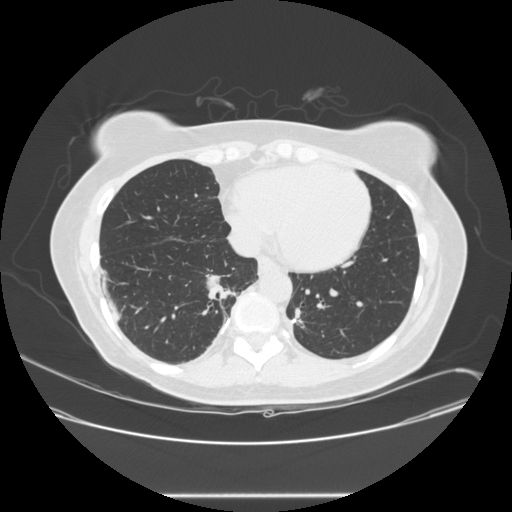
One axial slice (106 of 257, counting up from the lowest) of a chest CT acquired at 120 kVp with the STANDARD kernel; the image is 400 mm wide and the slice is 1.25 mm thick.
Pulmonary nodule outlined by all four readers; box left=205, top=275, right=238, bottom=301 (the union of the readers' outlines on this slice); median longest diameter on this slice 14.9 mm (readers' outlines 12.7–27.7 mm). Median ratings and the readers' spread, for the whole nodule: texture 5/5 (solid), all four readers agreeing; margin 4.5/5 at the median of four readers, spread 1/5 (indistinct) to 5/5 (circumscribed); sphericity 3.5/5 at the median of four readers, spread 3/5 (ovoid) to 4/5; calcification absent, all four readers agreeing; internal structure soft tissue, all four readers agreeing; subtlety 5/5, all four readers agreeing; malignancy likelihood 5/5, all four readers agreeing. Scale key (1–5): texture non-solid→solid, margin indistinct→circumscribed, sphericity linear→round, subtlety extremely subtle→obvious, malignancy likelihood highly unlikely→highly suspicious of cancer. Box edges are in pixels from the top-left corner of the image.